One axial slice (346 of 481, counting up from the lowest) of a chest CT acquired at 120 kVp with the STANDARD kernel; the image is 380 mm wide and the slice is 1.25 mm thick.
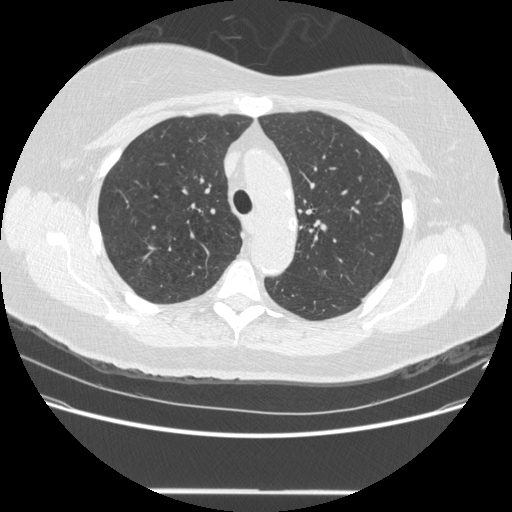
Pulmonary nodule outlined by three of the four readers; box left=321, top=269, right=327, bottom=276 (the union of the readers' outlines on this slice); median longest diameter on this slice 4.3 mm (readers' outlines 4.2–5.2 mm). Ratings, median across the readers with their spread, for the whole nodule: median texture 4/5 (readers ranged 3/5 (part-solid) to 5/5 (solid)); margin 3/5 at the median of three readers, spread 2/5 to 4/5; median sphericity 4/5 (readers ranged 3/5 (ovoid) to 4/5); calcification absent, all three readers agreeing; internal structure soft tissue from all three readers; subtlety 3/5 at the median of three readers, spread 2–4; median malignancy likelihood 3/5 (readers ranged 2–3). Scale key (1–5): texture non-solid→solid, margin indistinct→circumscribed, sphericity linear→round, subtlety extremely subtle→obvious, malignancy likelihood highly unlikely→highly suspicious of cancer. Box edges are in pixels from the top-left corner of the image.